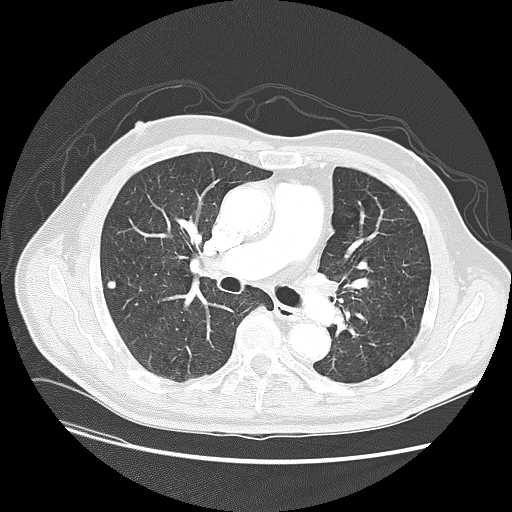
Axial chest CT slice 80 of 133 (counted from the lowest slice); 2.50 mm thick, image width 380 mm. Pulmonary nodule, outlined by all four readers. Box on this slice left=108, top=281, right=116, bottom=289, the union of the readers' outlines on this slice; longest diameter on this slice 7.0 mm on average over the four outlines (6.6–7.4 mm). Ratings, by the readers' most common answer with dissent counted, for the whole nodule: texture 5/5 (solid), all four readers agreeing; margin 5/5 (circumscribed) from all four readers; sphericity 5/5 (round) by three of four readers; the rest gave 4/5 (one); calcification absent by three of four readers, solid calcification (one); internal structure soft tissue, all four readers agreeing; subtlety split among the readers: 4/5 (two), 5/5 (two); malignancy likelihood split among the readers: 1/5 (one), 2/5 (one), 3/5 (one), 4/5 (one). Scale key (1–5): texture non-solid→solid, margin indistinct→circumscribed, sphericity linear→round, subtlety extremely subtle→obvious, malignancy likelihood highly unlikely→highly suspicious of cancer. Box edges are in pixels from the top-left corner of the image.
Acquired at 120 kVp and reconstructed with the LUNG kernel.